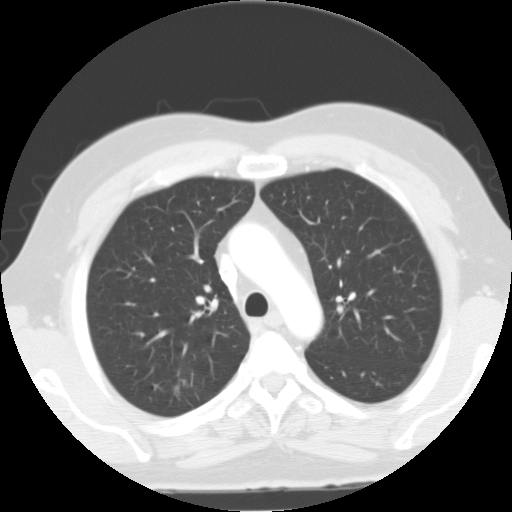
Axial chest CT slice 79 of 116 (counted from the lowest slice); tube voltage 135 kVp, convolution kernel FC01; slices 3.00 mm thick, image width 354 mm.
Pulmonary nodule outlined by all four readers; box left=174, top=379, right=188, bottom=398 (the union of the readers' outlines on this slice); the four outlines give a longest diameter on this slice between 2.0 and 13.1 mm. The readers' ratings, as ranges where they differ, for the whole nodule: texture from 3/5 (part-solid) to 5/5 (solid) across the four readers; margin from 1/5 (indistinct) to 2/5 across the four readers; sphericity from 2/5 to 3/5 (ovoid) across the four readers; calcification absent from all four readers; internal structure soft tissue, all four readers agreeing; subtlety from 4/5 to 5/5 across the four readers; malignancy likelihood 2–5/5 (the readers disagree). Scale key (1–5): texture non-solid→solid, margin indistinct→circumscribed, sphericity linear→round, subtlety extremely subtle→obvious, malignancy likelihood highly unlikely→highly suspicious of cancer. Box edges are in pixels from the top-left corner of the image.